Axial chest CT slice 363 of 536 (counted from the lowest slice); tube voltage 120 kVp, convolution kernel B30f; slices 0.75 mm thick, image width 336 mm.
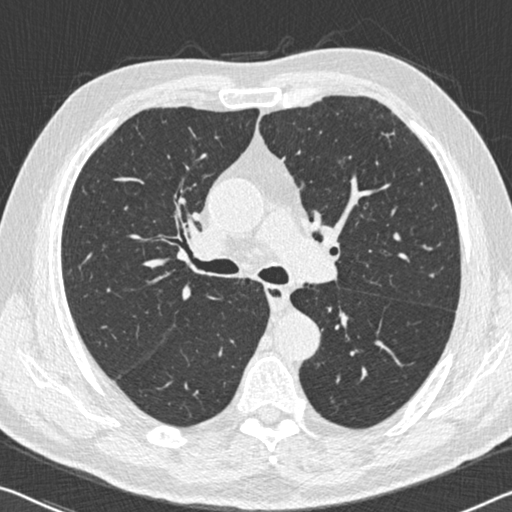
This slice carries no reader outline of a nodule 3 mm or larger.